Axial slice 83 of 214 of a chest CT (slice 1 is the lowest), reconstructed with the STANDARD kernel at 120 kVp; 1.25 mm slice thickness and 360 mm image width.
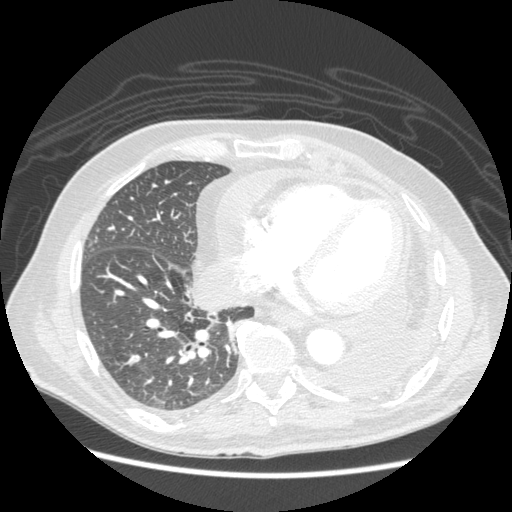
Pulmonary nodule outlined by two of the four readers, one of them on this slice; box left=129, top=356, right=140, bottom=364 (the one reader's outline on this slice); longest diameter on this slice 8.8 mm. Ratings, by the readers' most common answer with dissent counted, for the whole nodule: texture split among the readers: 4/5 (one), 5/5 (solid) (one); margin 4/5, both readers agreeing; sphericity split among the readers: 4/5 (one), 5/5 (round) (one); calcification absent from both readers; internal structure soft tissue, both readers agreeing; subtlety 5/5 from both readers; malignancy likelihood split among the readers: 3/5 (one), 4/5 (one). Scale key (1–5): texture non-solid→solid, margin indistinct→circumscribed, sphericity linear→round, subtlety extremely subtle→obvious, malignancy likelihood highly unlikely→highly suspicious of cancer. Box edges are in pixels from the top-left corner of the image.